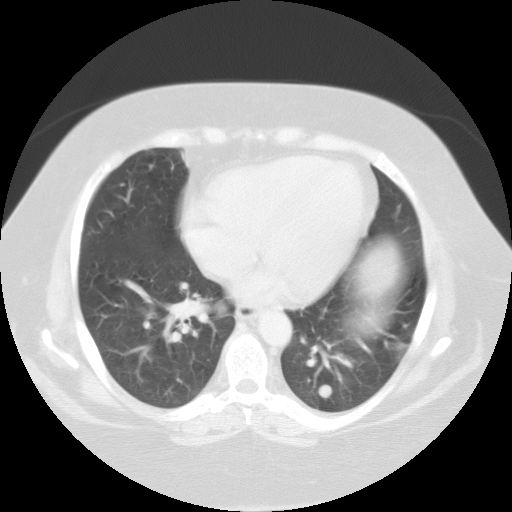
This is axial slice 50 of 102 (slice 1 is the lowest) of a chest CT; the image is 414 mm wide and the slice is 3.00 mm thick. Pulmonary nodule, outlined by all four readers. Box on this slice left=317, top=384, right=333, bottom=399, the union of the readers' outlines on this slice; median longest diameter on this slice 12.4 mm (readers' outlines 10.3–13.3 mm). Ratings, median across the readers with their spread, for the whole nodule: texture 5/5 (solid) from all four readers; margin 5/5 (circumscribed) from all four readers; sphericity 5/5 (round), all four readers agreeing; calcification absent, all four readers agreeing; internal structure soft tissue, all four readers agreeing; median subtlety 5/5 (readers ranged 3–5); malignancy likelihood 5/5 at the median of four readers, spread 2–5. Scale key (1–5): texture non-solid→solid, margin indistinct→circumscribed, sphericity linear→round, subtlety extremely subtle→obvious, malignancy likelihood highly unlikely→highly suspicious of cancer. Box edges are in pixels from the top-left corner of the image.
Scan settings: 135 kVp, FC01 reconstruction kernel.